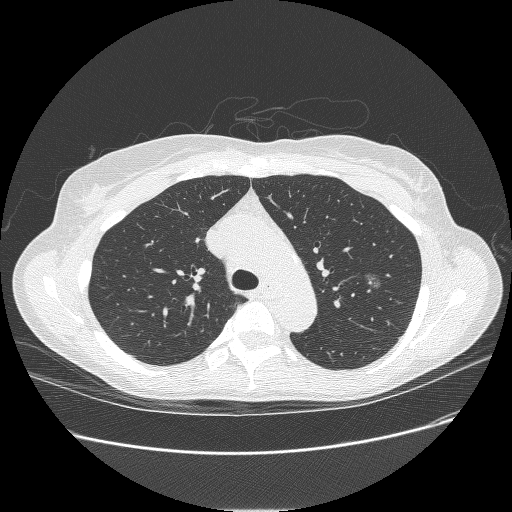
One axial slice (179 of 238, counting up from the lowest) of a chest CT acquired at 120 kVp with the BONE kernel; the image is 360 mm wide and the slice is 1.25 mm thick.
Pulmonary nodule outlined by all four readers; box left=362, top=271, right=385, bottom=292 (the union of the readers' outlines on this slice); median longest diameter on this slice 13.8 mm (readers' outlines 13.1–17.4 mm). Ratings, median across the readers with their spread, for the whole nodule: texture 1/5 (non-solid) at the median of four readers, spread 1/5 (non-solid) to 3/5 (part-solid); margin 1/5 (indistinct) at the median of four readers, spread 1/5 (indistinct) to 5/5 (circumscribed); sphericity 4/5 at the median of four readers, spread 3/5 (ovoid) to 4/5; calcification absent, all four readers agreeing; internal structure soft tissue, all four readers agreeing; median subtlety 4/5 (readers ranged 3–5); malignancy likelihood 3.5/5 at the median of four readers, spread 2–4. Scale key (1–5): texture non-solid→solid, margin indistinct→circumscribed, sphericity linear→round, subtlety extremely subtle→obvious, malignancy likelihood highly unlikely→highly suspicious of cancer. Box edges are in pixels from the top-left corner of the image.